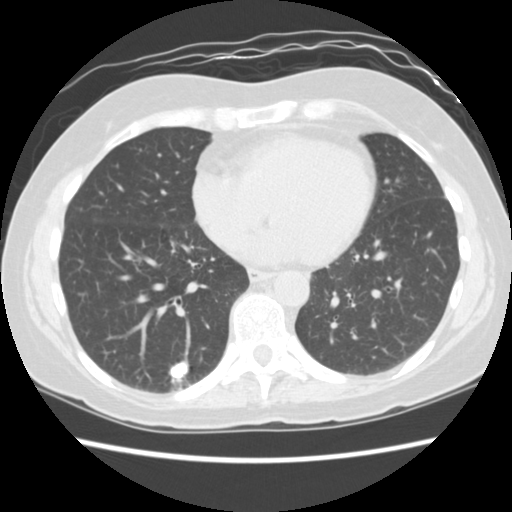
Chest CT, axial plane, 120 kVp, kernel STANDARD. Slice 54/156 from the bottom of the scan; thickness 2.50 mm; image width 330 mm.
Pulmonary nodule outlined by all four readers; box left=168, top=359, right=191, bottom=383 (the union of the readers' outlines on this slice); longest diameter on this slice 12.7–18.1 mm across the four outlines. The readers' ratings, as ranges where they differ, for the whole nodule: texture 5/5 (solid) from all four readers; margin from 4/5 to 5/5 (circumscribed) across the four readers; sphericity from 3/5 (ovoid) to 5/5 (round) across the four readers; calcification: solid calcification (three), absent (one); internal structure soft tissue from all four readers; subtlety 5/5 from all four readers; malignancy likelihood from 1/5 to 5/5 across the four readers. Scale key (1–5): texture non-solid→solid, margin indistinct→circumscribed, sphericity linear→round, subtlety extremely subtle→obvious, malignancy likelihood highly unlikely→highly suspicious of cancer. Box edges are in pixels from the top-left corner of the image.